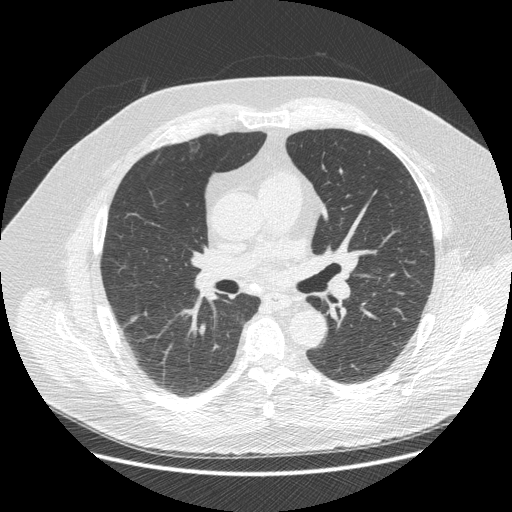
Slice 283/477 of a chest CT, counting up from the lowest; image width 400 mm, slice thickness 1.25 mm. Pulmonary nodule, outlined by all four readers. Box on this slice left=131, top=315, right=139, bottom=322, the union of the readers' outlines on this slice; median longest diameter on this slice 6.1 mm (readers' outlines 6.1–7.8 mm). Median ratings and the readers' spread, for the whole nodule: texture 4/5 at the median of four readers, spread 1/5 (non-solid) to 5/5 (solid); margin 3.5/5 at the median of four readers, spread 2/5 to 5/5 (circumscribed); median sphericity 2.5/5 (readers ranged 2/5 to 4/5); calcification absent from all four readers; internal structure soft tissue, all four readers agreeing; subtlety 4.5/5 at the median of four readers, spread 3–5; median malignancy likelihood 3.5/5 (readers ranged 2–4). Scale key (1–5): texture non-solid→solid, margin indistinct→circumscribed, sphericity linear→round, subtlety extremely subtle→obvious, malignancy likelihood highly unlikely→highly suspicious of cancer. Box edges are in pixels from the top-left corner of the image.
Tube voltage 120 kVp; convolution kernel STANDARD.